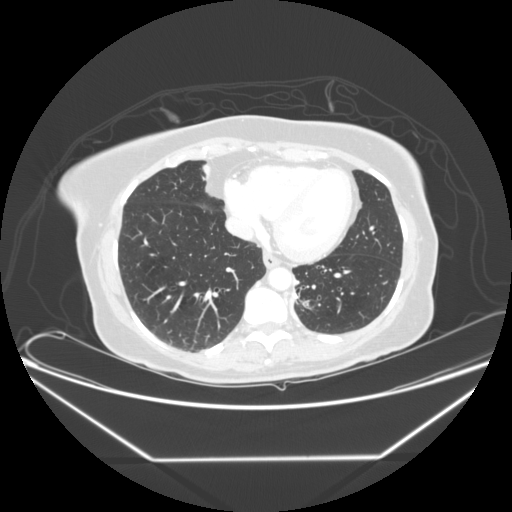
Axial chest CT slice 77 of 245 (counted from the lowest slice); 1.25 mm thick, image width 423 mm. Pulmonary nodule at left=300, top=300, right=311, bottom=310 (box = the union of the readers' outlines on this slice), outlined by all four readers; longest diameter on this slice 8.9 mm on average over the four outlines (7.0–11.2 mm). Ratings, by the readers' most common answer with dissent counted, for the whole nodule: texture 5/5 (solid), all four readers agreeing; margin 4/5 by three of four readers; the rest gave 5/5 (circumscribed) (one); sphericity 4/5 by two of four readers; the rest gave 3/5 (ovoid) (one), 5/5 (round) (one); calcification absent from all four readers; internal structure soft tissue, all four readers agreeing; subtlety split among the readers: 2/5 (one), 3/5 (one), 4/5 (one), 5/5 (one); most readers (three of four) put malignancy likelihood at 3/5, others 4/5 (one). Scale key (1–5): texture non-solid→solid, margin indistinct→circumscribed, sphericity linear→round, subtlety extremely subtle→obvious, malignancy likelihood highly unlikely→highly suspicious of cancer. Box edges are in pixels from the top-left corner of the image.
Acquired at 120 kVp and reconstructed with the STANDARD kernel.